One axial slice (181 of 209, counting up from the lowest) of a chest CT acquired at 120 kVp with the STANDARD kernel; the image is 355 mm wide and the slice is 1.25 mm thick.
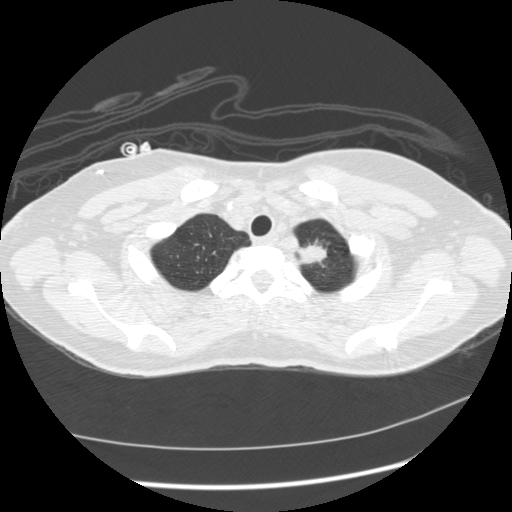
Pulmonary nodule at left=296, top=237, right=329, bottom=266 (box = the union of the readers' outlines on this slice), outlined by all four readers; median longest diameter on this slice 22.9 mm (readers' outlines 21.4–24.8 mm). Ratings, median across the readers with their spread, for the whole nodule: median texture 4/5 (readers ranged 4/5 to 5/5 (solid)); median margin 3.5/5 (readers ranged 3/5 to 4/5); median sphericity 3.5/5 (readers ranged 2/5 to 5/5 (round)); calcification absent from all four readers; internal structure soft tissue, all four readers agreeing; subtlety 5/5 from all four readers; malignancy likelihood 4.5/5 at the median of four readers, spread 3–5. Scale key (1–5): texture non-solid→solid, margin indistinct→circumscribed, sphericity linear→round, subtlety extremely subtle→obvious, malignancy likelihood highly unlikely→highly suspicious of cancer. Box edges are in pixels from the top-left corner of the image.